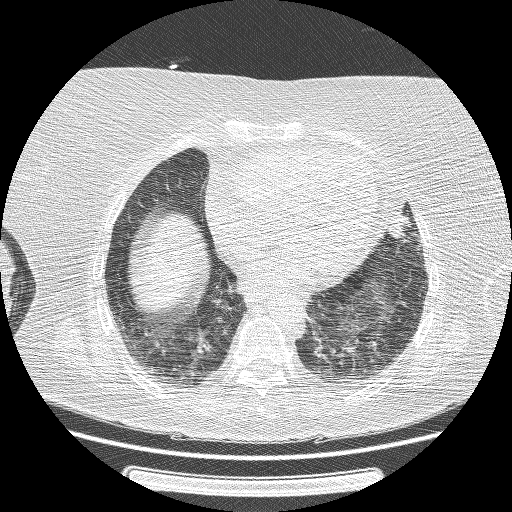
Axial chest CT slice 49 of 162 (counted from the lowest slice); tube voltage 120 kVp, convolution kernel BONE; slices 1.25 mm thick, image width 360 mm.
Pulmonary nodule, outlined by two of the four readers. Box on this slice left=388, top=215, right=409, bottom=239, the union of the readers' outlines on this slice; the two outlines give a longest diameter on this slice between 16.6 and 18.5 mm. The readers' ratings, as ranges where they differ, for the whole nodule: texture 5/5 (solid) from both readers; margin from 3/5 to 4/5 across the two readers; sphericity from 3/5 (ovoid) to 4/5 across the two readers; calcification absent from both readers; internal structure soft tissue from both readers; subtlety rated between 4 and 5 out of 5 by the two readers; malignancy likelihood 3/5, both readers agreeing. Scale key (1–5): texture non-solid→solid, margin indistinct→circumscribed, sphericity linear→round, subtlety extremely subtle→obvious, malignancy likelihood highly unlikely→highly suspicious of cancer. Box edges are in pixels from the top-left corner of the image.